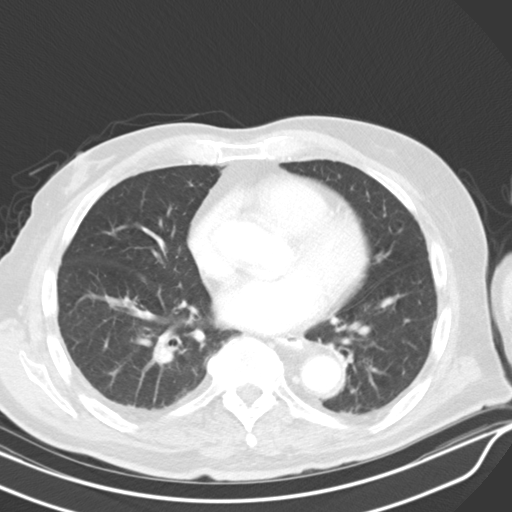
One axial slice (228 of 319, counting up from the lowest) of a chest CT acquired at 130 kVp with the B30s kernel; the image is 373 mm wide and the slice is 4.00 mm thick.
Pulmonary nodule, outlined by one of the four readers. Box on this slice left=331, top=317, right=338, bottom=325, that reader's outline on this slice; longest diameter on this slice 6.2 mm. Ratings by that reader, for the whole nodule: texture 4/5; margin 2/5; sphericity 2/5; calcification absent; internal structure soft tissue; subtlety 3/5; malignancy likelihood 3/5. Scale key (1–5): texture non-solid→solid, margin indistinct→circumscribed, sphericity linear→round, subtlety extremely subtle→obvious, malignancy likelihood highly unlikely→highly suspicious of cancer. Box edges are in pixels from the top-left corner of the image.